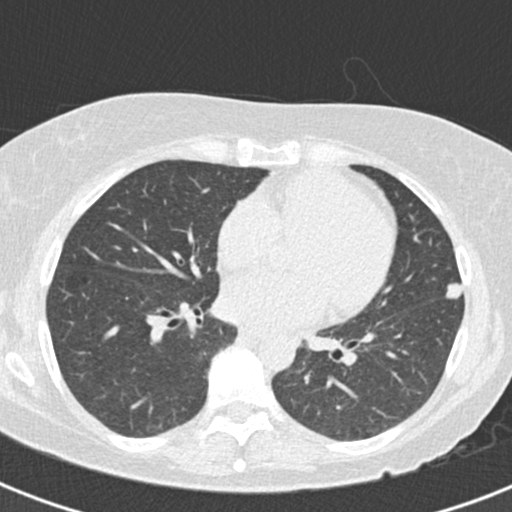
Axial chest CT slice 82 of 166 (counted from the lowest slice); 2.00 mm thick, image width 290 mm. Pulmonary nodule outlined by all four readers; box left=446, top=283, right=464, bottom=300 (the union of the readers' outlines on this slice); longest diameter on this slice 11.4 mm on average over the four outlines (10.5–12.5 mm). The readers' prevailing ratings and who disagreed, for the whole nodule: texture 5/5 (solid) by three of four readers; the rest gave 4/5 (one); margin split among the readers: 4/5 (two), 5/5 (circumscribed) (two); sphericity 4/5 by three of four readers; the rest gave 5/5 (round) (one); calcification absent, all four readers agreeing; internal structure soft tissue from all four readers; subtlety split among the readers: 4/5 (two), 5/5 (two); malignancy likelihood split among the readers: 3/5 (two), 4/5 (two). Scale key (1–5): texture non-solid→solid, margin indistinct→circumscribed, sphericity linear→round, subtlety extremely subtle→obvious, malignancy likelihood highly unlikely→highly suspicious of cancer. Box edges are in pixels from the top-left corner of the image.
Tube voltage 120 kVp; convolution kernel B30f.